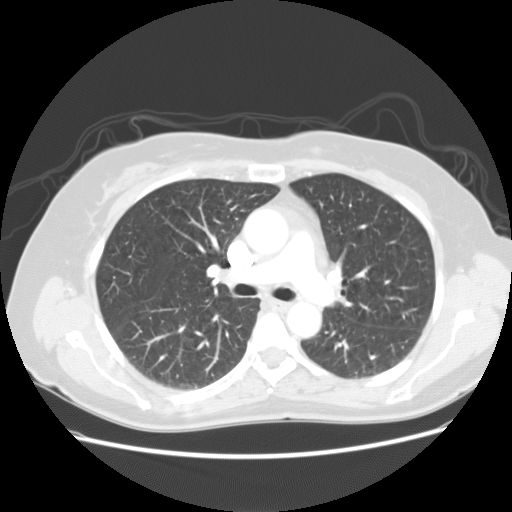
Chest CT, axial plane, 120 kVp, kernel STANDARD. Slice 74/113 from the bottom of the scan; thickness 2.50 mm; image width 360 mm.
None of the four readers outlined a nodule of 3 mm or more on this slice.